Chest CT, axial plane, 130 kVp, kernel B40s. Slice 116/278 from the bottom of the scan; thickness 3.00 mm; image width 500 mm.
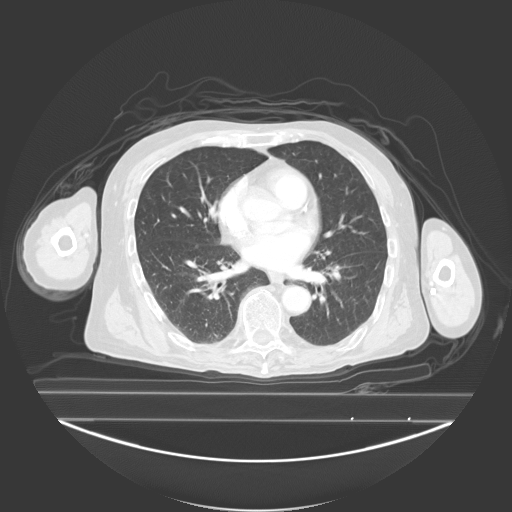
Pulmonary nodule, outlined by three of the four readers. Box on this slice left=195, top=245, right=198, bottom=248, the union of the readers' outlines on this slice; median longest diameter on this slice 4.1 mm (readers' outlines 3.1–4.1 mm). Median ratings and the readers' spread, for the whole nodule: median texture 3/5 (part-solid) (readers ranged 1/5 (non-solid) to 5/5 (solid)); median margin 4/5 (readers ranged 3/5 to 5/5 (circumscribed)); sphericity 5/5 (round), all three readers agreeing; calcification absent, all three readers agreeing; internal structure soft tissue from all three readers; subtlety 3/5 at the median of three readers, spread 2–4; median malignancy likelihood 2/5 (readers ranged 2–3). Scale key (1–5): texture non-solid→solid, margin indistinct→circumscribed, sphericity linear→round, subtlety extremely subtle→obvious, malignancy likelihood highly unlikely→highly suspicious of cancer. Box edges are in pixels from the top-left corner of the image.